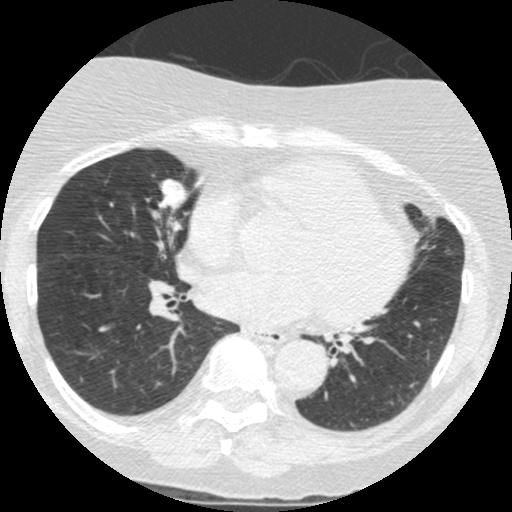
Axial chest CT slice 169 of 426 (counted from the lowest slice); 1.25 mm thick, image width 280 mm. Pulmonary nodule at left=160, top=179, right=189, bottom=209 (box = the union of the readers' outlines on this slice), outlined by all four readers; longest diameter on this slice 16.7 mm on average over the four outlines (15.2–17.3 mm). Ratings, by the readers' most common answer with dissent counted, for the whole nodule: most readers (three of four) put texture at 5/5 (solid), others 4/5 (one); margin split among the readers: 2/5 (one), 3/5 (one), 4/5 (one), 5/5 (circumscribed) (one); sphericity 4/5 by two of four readers; the rest gave 3/5 (ovoid) (one), 5/5 (round) (one); calcification absent by three of four readers, non-central calcification (one); internal structure soft tissue from all four readers; subtlety 5/5 by two of four readers; the rest gave 3/5 (one), 4/5 (one); malignancy likelihood 4/5 by two of four readers; the rest gave 2/5 (one), 3/5 (one). Scale key (1–5): texture non-solid→solid, margin indistinct→circumscribed, sphericity linear→round, subtlety extremely subtle→obvious, malignancy likelihood highly unlikely→highly suspicious of cancer. Box edges are in pixels from the top-left corner of the image.
Tube voltage 120 kVp; convolution kernel STANDARD.